Chest CT, axial plane, 120 kVp, kernel STANDARD. Slice 78/257 from the bottom of the scan; thickness 1.25 mm; image width 400 mm.
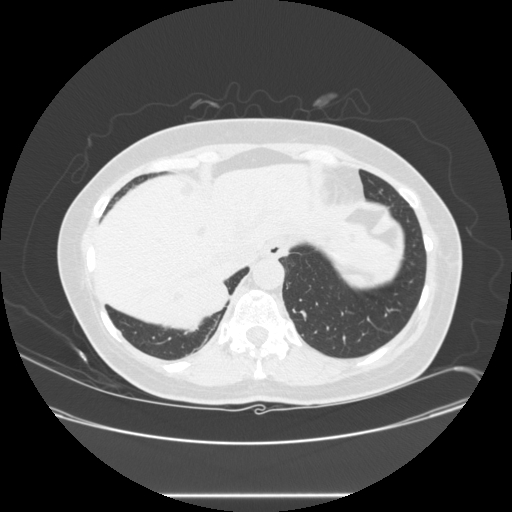
Pulmonary nodule, outlined by three of the four readers, two of them on this slice. Box on this slice left=207, top=285, right=228, bottom=317, the union of the readers' outlines on this slice; longest diameter on this slice 27.2 mm on average over the two outlines (26.0–28.3 mm). The readers' prevailing ratings and who disagreed, for the whole nodule: texture 5/5 (solid), all three readers agreeing; margin 5/5 (circumscribed) from all three readers; sphericity 4/5, all three readers agreeing; calcification absent, all three readers agreeing; internal structure soft tissue, all three readers agreeing; subtlety 5/5, all three readers agreeing; malignancy likelihood split among the readers: 2/5 (one), 4/5 (one), 5/5 (one). Scale key (1–5): texture non-solid→solid, margin indistinct→circumscribed, sphericity linear→round, subtlety extremely subtle→obvious, malignancy likelihood highly unlikely→highly suspicious of cancer. Box edges are in pixels from the top-left corner of the image.